Axial chest CT slice 180 of 376 (counted from the lowest slice); tube voltage 120 kVp, convolution kernel B30f; slices 0.75 mm thick, image width 236 mm.
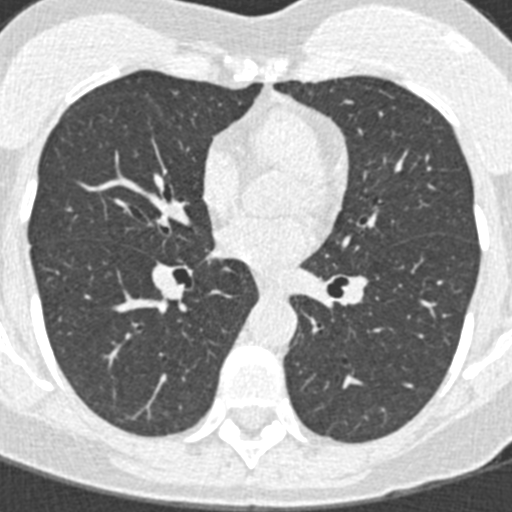
Pulmonary nodule at left=326, top=424, right=336, bottom=435 (box = that reader's outline on this slice), outlined by one of the four readers; longest diameter on this slice 5.9 mm. That reader's ratings, for the whole nodule: texture 4/5; margin 1/5 (indistinct); sphericity 3/5 (ovoid); calcification absent; internal structure soft tissue; subtlety 5/5; malignancy likelihood 2/5. Scale key (1–5): texture non-solid→solid, margin indistinct→circumscribed, sphericity linear→round, subtlety extremely subtle→obvious, malignancy likelihood highly unlikely→highly suspicious of cancer. Box edges are in pixels from the top-left corner of the image.